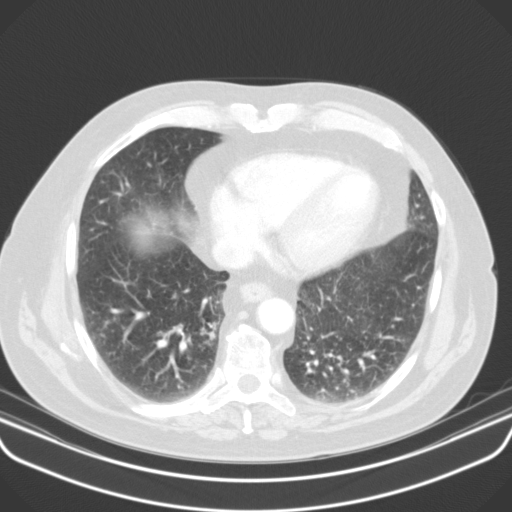
Axial slice 46 of 107 of a chest CT (slice 1 is the lowest), reconstructed with the B31s kernel at 130 kVp; 3.00 mm slice thickness and 380 mm image width.
Pulmonary nodule, outlined by one of the four readers. Box on this slice left=210, top=333, right=215, bottom=338, that reader's outline on this slice; longest diameter on this slice 4.8 mm. Ratings by that reader, for the whole nodule: texture 4/5; margin 4/5; sphericity 3/5 (ovoid); calcification absent; internal structure soft tissue; subtlety 4/5; malignancy likelihood 3/5. Scale key (1–5): texture non-solid→solid, margin indistinct→circumscribed, sphericity linear→round, subtlety extremely subtle→obvious, malignancy likelihood highly unlikely→highly suspicious of cancer. Box edges are in pixels from the top-left corner of the image.